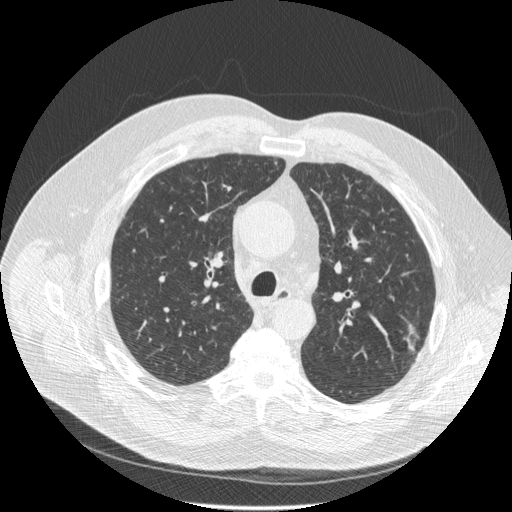
This is axial slice 337 of 516 (slice 1 is the lowest) of a chest CT; the image is 420 mm wide and the slice is 1.25 mm thick. Pulmonary nodule at left=403, top=323, right=420, bottom=353 (box = the union of the readers' outlines on this slice), outlined by three of the four readers; longest diameter on this slice 23.1 mm on average over the three outlines (20.6–25.3 mm). The readers' prevailing ratings and who disagreed, for the whole nodule: texture split among the readers: 3/5 (part-solid) (one), 4/5 (one), 5/5 (solid) (one); most readers (two of three) put margin at 3/5, others 4/5 (one); sphericity 2/5, all three readers agreeing; calcification absent from all three readers; internal structure soft tissue from all three readers; subtlety 5/5, all three readers agreeing; malignancy likelihood 4/5 from all three readers. Scale key (1–5): texture non-solid→solid, margin indistinct→circumscribed, sphericity linear→round, subtlety extremely subtle→obvious, malignancy likelihood highly unlikely→highly suspicious of cancer. Box edges are in pixels from the top-left corner of the image.
Acquired at 120 kVp and reconstructed with the STANDARD kernel.